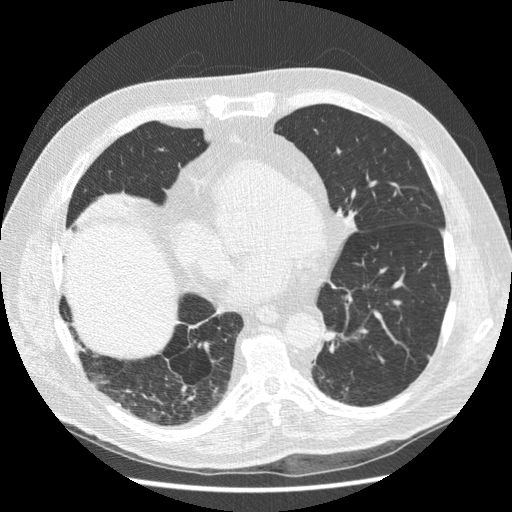
This is axial slice 78 of 216 (slice 1 is the lowest) of a chest CT; the image is 360 mm wide and the slice is 1.25 mm thick. Pulmonary nodule outlined by two of the four readers; box left=427, top=355, right=431, bottom=359 (the union of the readers' outlines on this slice); longest diameter on this slice 3.1–3.5 mm across the two outlines. Ratings across the readers, for the whole nodule: texture 5/5 (solid), both readers agreeing; margin from 3/5 to 5/5 (circumscribed) across the two readers; sphericity from 3/5 (ovoid) to 5/5 (round) across the two readers; calcification absent from both readers; internal structure soft tissue from both readers; subtlety from 3/5 to 4/5 across the two readers; malignancy likelihood 2/5, both readers agreeing. Scale key (1–5): texture non-solid→solid, margin indistinct→circumscribed, sphericity linear→round, subtlety extremely subtle→obvious, malignancy likelihood highly unlikely→highly suspicious of cancer. Box edges are in pixels from the top-left corner of the image.
Scan settings: 120 kVp, STANDARD reconstruction kernel.